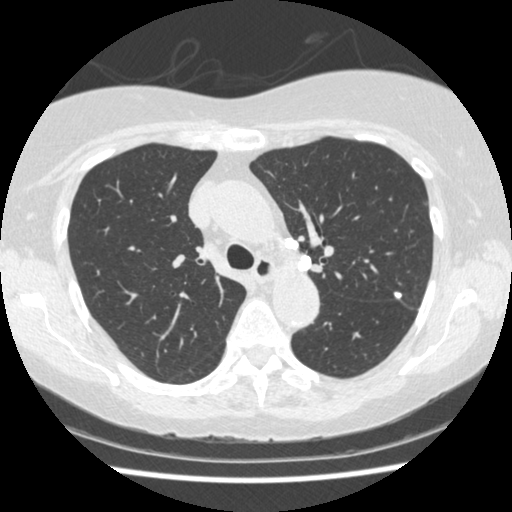
Axial chest CT slice 301 of 458 (counted from the lowest slice); 1.25 mm thick, image width 320 mm. Three pulmonary nodules are outlined on this slice; from the image's left to its right: (1) Pulmonary nodule outlined by one of the four readers; box left=284, top=237, right=299, bottom=251 (that reader's outline on this slice); longest diameter on this slice 10.3 mm. That reader's ratings, for the whole nodule: texture 5/5 (solid); margin 5/5 (circumscribed); sphericity 4/5; calcification solid calcification; internal structure soft tissue; subtlety 4/5; malignancy likelihood 1/5. (2) Pulmonary nodule, outlined by one of the four readers. Box on this slice left=298, top=255, right=312, bottom=272, that reader's outline on this slice; longest diameter on this slice 11.5 mm. Ratings by that reader, for the whole nodule: texture 5/5 (solid); margin 5/5 (circumscribed); sphericity 5/5 (round); calcification solid calcification; internal structure soft tissue; subtlety 4/5; malignancy likelihood 1/5. (3) Pulmonary nodule at left=393, top=292, right=402, bottom=299 (box = the union of the readers' outlines on this slice), outlined by all four readers; median longest diameter on this slice 5.7 mm (readers' outlines 4.8–6.6 mm). Ratings, median across the readers with their spread, for the whole nodule: texture 5/5 (solid) at the median of four readers, spread 4/5 to 5/5 (solid); margin 5/5 (circumscribed) at the median of four readers, spread 4/5 to 5/5 (circumscribed); sphericity 3.5/5 at the median of four readers, spread 3/5 (ovoid) to 4/5; calcification: solid calcification (two), central calcification (one), absent (one); internal structure soft tissue from all four readers; subtlety 4.5/5 at the median of four readers, spread 4–5; median malignancy likelihood 1/5 (readers ranged 1–3). Scale key (1–5): texture non-solid→solid, margin indistinct→circumscribed, sphericity linear→round, subtlety extremely subtle→obvious, malignancy likelihood highly unlikely→highly suspicious of cancer. Box edges are in pixels from the top-left corner of the image.
Scan settings: 120 kVp, STANDARD reconstruction kernel.